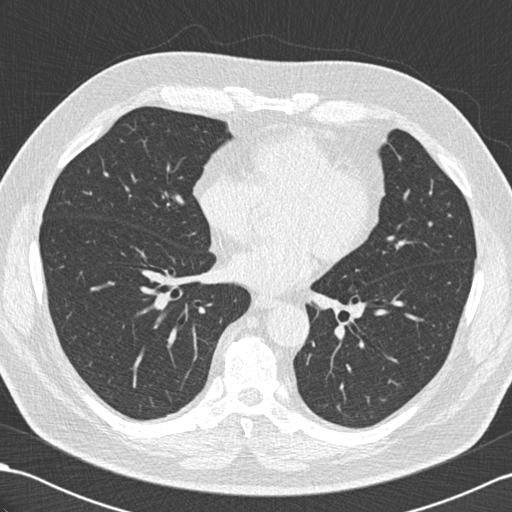
Axial chest CT slice 100 of 203 (counted from the lowest slice); 2.00 mm thick, image width 350 mm. This slice carries no reader outline of a nodule 3 mm or larger.
Tube voltage 120 kVp; convolution kernel B30f.